Chest CT, axial plane, 120 kVp, kernel LUNG. Slice 97/127 from the bottom of the scan; thickness 2.50 mm; image width 330 mm.
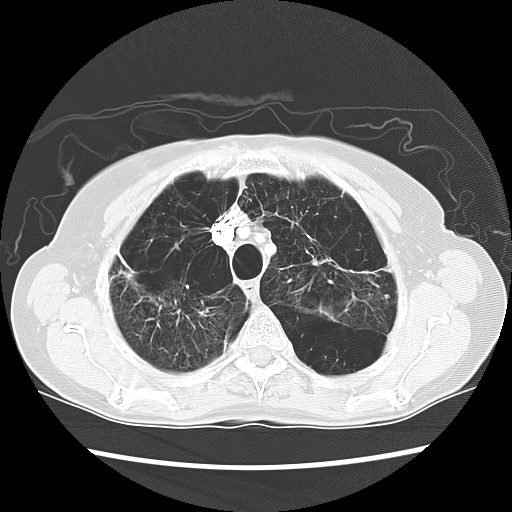
Pulmonary nodule, outlined by one of the four readers. Box on this slice left=383, top=293, right=389, bottom=300, that reader's outline on this slice; longest diameter on this slice 5.2 mm. Ratings by that reader, for the whole nodule: texture 5/5 (solid); margin 5/5 (circumscribed); sphericity 4/5; calcification absent; internal structure soft tissue; subtlety 3/5; malignancy likelihood 3/5. Scale key (1–5): texture non-solid→solid, margin indistinct→circumscribed, sphericity linear→round, subtlety extremely subtle→obvious, malignancy likelihood highly unlikely→highly suspicious of cancer. Box edges are in pixels from the top-left corner of the image.